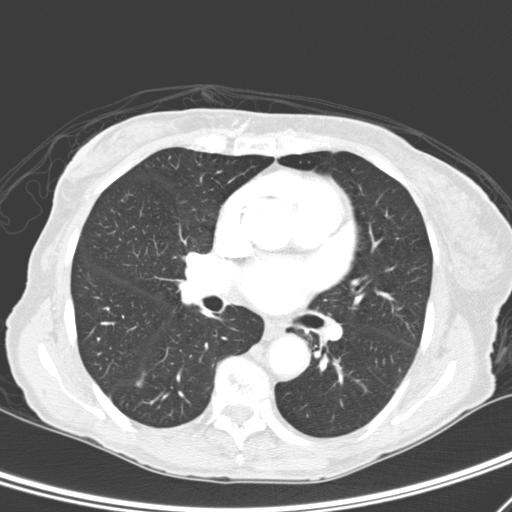
Slice 157/276 of a chest CT, counting up from the lowest; image width 316 mm, slice thickness 2.00 mm. Pulmonary nodule, outlined by two of the four readers, one of them on this slice. Box on this slice left=136, top=373, right=146, bottom=388, the one reader's outline on this slice; longest diameter on this slice 10.0 mm. The readers' ratings, as ranges where they differ, for the whole nodule: texture from 2/5 to 3/5 (part-solid) across the two readers; margin from 1/5 (indistinct) to 2/5 across the two readers; sphericity from 2/5 to 3/5 (ovoid) across the two readers; calcification absent from both readers; internal structure soft tissue from both readers; subtlety from 4/5 to 5/5 across the two readers; malignancy likelihood 3/5, both readers agreeing. Scale key (1–5): texture non-solid→solid, margin indistinct→circumscribed, sphericity linear→round, subtlety extremely subtle→obvious, malignancy likelihood highly unlikely→highly suspicious of cancer. Box edges are in pixels from the top-left corner of the image.
Tube voltage 120 kVp; convolution kernel D.